Chest CT, axial plane, 120 kVp, kernel STANDARD. Slice 248/272 from the bottom of the scan; thickness 1.25 mm; image width 380 mm.
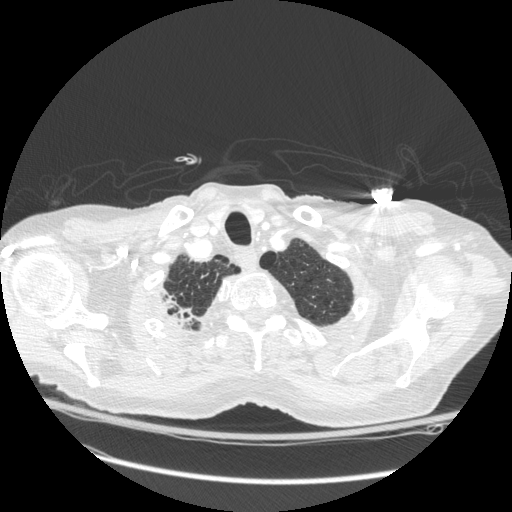
Pulmonary nodule, outlined by all four readers, one of them on this slice. Box on this slice left=162, top=290, right=197, bottom=326, the one reader's outline on this slice; longest diameter on this slice 31.9 mm. The readers' ratings, as ranges where they differ, for the whole nodule: texture 5/5 (solid) from all four readers; margin from 3/5 to 5/5 (circumscribed) across the four readers; sphericity from 3/5 (ovoid) to 4/5 across the four readers; calcification absent from all four readers; internal structure soft tissue from all four readers; subtlety 5/5 from all four readers; malignancy likelihood from 4/5 to 5/5 across the four readers. Scale key (1–5): texture non-solid→solid, margin indistinct→circumscribed, sphericity linear→round, subtlety extremely subtle→obvious, malignancy likelihood highly unlikely→highly suspicious of cancer. Box edges are in pixels from the top-left corner of the image.